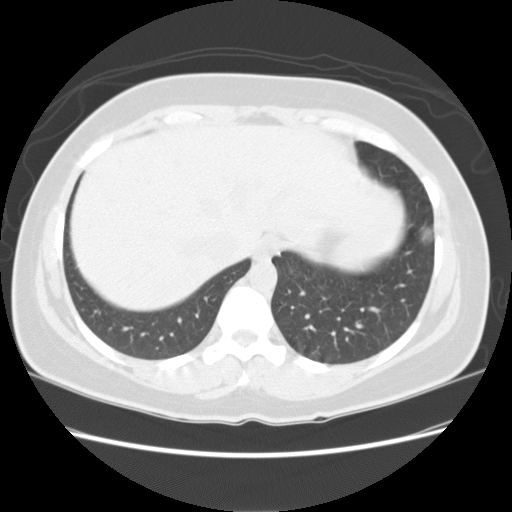
Slice 46/127 of a chest CT, counting up from the lowest; image width 360 mm, slice thickness 2.50 mm. Pulmonary nodule outlined by all four readers, two of them on this slice; box left=418, top=224, right=434, bottom=245 (the union of the readers' outlines on this slice); the two outlines give a longest diameter on this slice between 14.2 and 15.2 mm. Ratings across the readers, for the whole nodule: texture 5/5 (solid) from all four readers; margin from 4/5 to 5/5 (circumscribed) across the four readers; sphericity from 3/5 (ovoid) to 5/5 (round) across the four readers; calcification absent from all four readers; internal structure soft tissue from all four readers; subtlety 5/5, all four readers agreeing; malignancy likelihood 3–5/5 (the readers disagree). Scale key (1–5): texture non-solid→solid, margin indistinct→circumscribed, sphericity linear→round, subtlety extremely subtle→obvious, malignancy likelihood highly unlikely→highly suspicious of cancer. Box edges are in pixels from the top-left corner of the image.
Scan settings: 120 kVp, STANDARD reconstruction kernel.